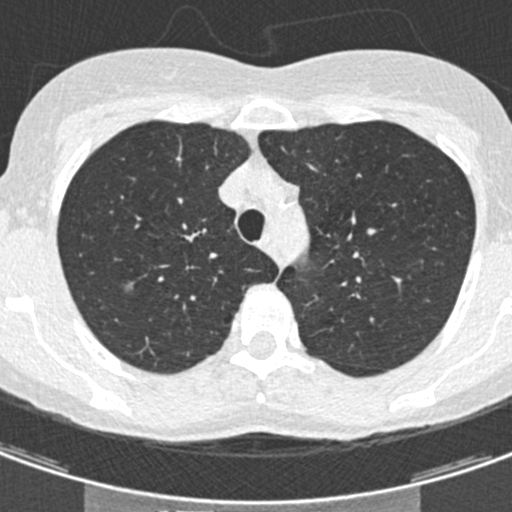
Axial slice 335 of 429 of a chest CT (slice 1 is the lowest), reconstructed with the B30f kernel at 120 kVp; 0.75 mm slice thickness and 275 mm image width.
Pulmonary nodule, outlined by all four readers. Box on this slice left=123, top=281, right=135, bottom=292, the union of the readers' outlines on this slice; longest diameter on this slice 5.7 mm on average over the four outlines (3.4–7.2 mm). The readers' prevailing ratings and who disagreed, for the whole nodule: texture split among the readers: 3/5 (part-solid) (two), 4/5 (two); margin 3/5 by two of four readers; the rest gave 1/5 (indistinct) (one), 4/5 (one); sphericity 2/5 by two of four readers; the rest gave 3/5 (ovoid) (one), 5/5 (round) (one); calcification absent, all four readers agreeing; internal structure soft tissue from all four readers; subtlety 5/5 by two of four readers; the rest gave 3/5 (one), 4/5 (one); malignancy likelihood split among the readers: 3/5 (two), 4/5 (two). Scale key (1–5): texture non-solid→solid, margin indistinct→circumscribed, sphericity linear→round, subtlety extremely subtle→obvious, malignancy likelihood highly unlikely→highly suspicious of cancer. Box edges are in pixels from the top-left corner of the image.